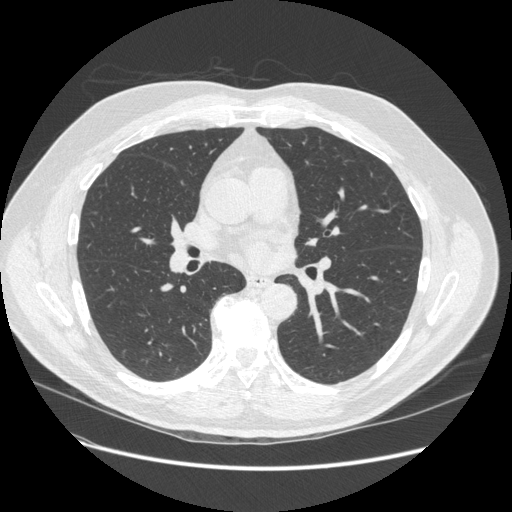
This is axial slice 270 of 541 (slice 1 is the lowest) of a chest CT; the image is 400 mm wide and the slice is 1.25 mm thick. None of the four readers outlined a nodule of 3 mm or more on this slice.
Tube voltage 120 kVp; convolution kernel STANDARD.